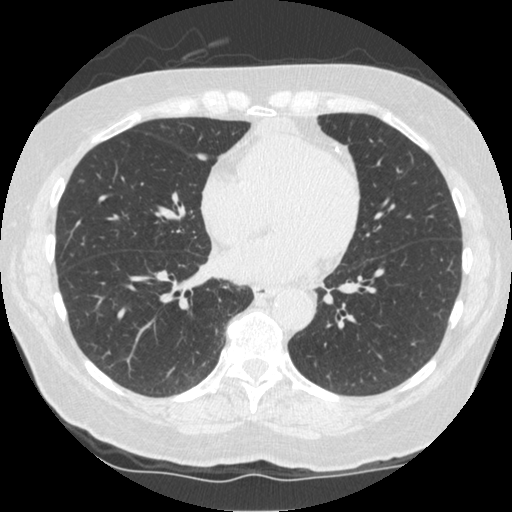
Slice 202/519 of a chest CT, counting up from the lowest; image width 330 mm, slice thickness 1.25 mm. Pulmonary nodule, outlined by all four readers. Box on this slice left=196, top=152, right=208, bottom=161, the union of the readers' outlines on this slice; median longest diameter on this slice 7.9 mm (readers' outlines 7.5–8.2 mm). Median ratings and the readers' spread, for the whole nodule: texture 5/5 (solid) from all four readers; margin 5/5 (circumscribed) at the median of four readers, spread 4/5 to 5/5 (circumscribed); sphericity 3/5 (ovoid) from all four readers; calcification absent, all four readers agreeing; internal structure soft tissue, all four readers agreeing; subtlety 5/5 at the median of four readers, spread 4–5; malignancy likelihood 3/5 at the median of four readers, spread 2–4. Scale key (1–5): texture non-solid→solid, margin indistinct→circumscribed, sphericity linear→round, subtlety extremely subtle→obvious, malignancy likelihood highly unlikely→highly suspicious of cancer. Box edges are in pixels from the top-left corner of the image.
Acquired at 120 kVp and reconstructed with the STANDARD kernel.